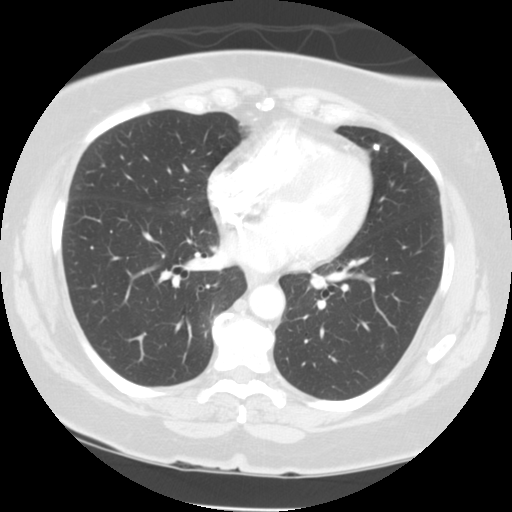
Axial slice 62 of 133 of a chest CT (slice 1 is the lowest), reconstructed with the STANDARD kernel at 120 kVp; 2.50 mm slice thickness and 340 mm image width.
Pulmonary nodule, outlined by two of the four readers. Box on this slice left=373, top=143, right=380, bottom=151, the union of the readers' outlines on this slice; longest diameter on this slice 5.4 mm on average over the two outlines (4.8–5.9 mm). Ratings, by the readers' most common answer with dissent counted, for the whole nodule: texture 5/5 (solid), both readers agreeing; margin 5/5 (circumscribed) from both readers; sphericity split among the readers: 3/5 (ovoid) (one), 5/5 (round) (one); calcification solid calcification from both readers; internal structure soft tissue from both readers; subtlety split among the readers: 4/5 (one), 5/5 (one); malignancy likelihood 1/5, both readers agreeing. Scale key (1–5): texture non-solid→solid, margin indistinct→circumscribed, sphericity linear→round, subtlety extremely subtle→obvious, malignancy likelihood highly unlikely→highly suspicious of cancer. Box edges are in pixels from the top-left corner of the image.